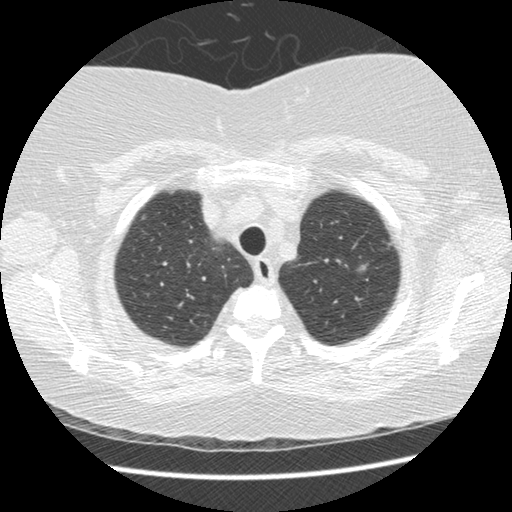
Chest CT, axial plane, 120 kVp, kernel STANDARD. Slice 414/474 from the bottom of the scan; thickness 1.25 mm; image width 330 mm.
Pulmonary nodule outlined by three of the four readers; box left=356, top=264, right=367, bottom=273 (the union of the readers' outlines on this slice); longest diameter on this slice 7.0 mm on average over the three outlines (6.6–7.8 mm). The readers' prevailing ratings and who disagreed, for the whole nodule: texture split among the readers: 1/5 (non-solid) (one), 3/5 (part-solid) (one), 5/5 (solid) (one); margin split among the readers: 2/5 (one), 3/5 (one), 4/5 (one); most readers (two of three) put sphericity at 4/5, others 5/5 (round) (one); calcification absent from all three readers; internal structure soft tissue from all three readers; subtlety 5/5 by two of three readers; the rest gave 4/5 (one); malignancy likelihood 4/5 from all three readers. Scale key (1–5): texture non-solid→solid, margin indistinct→circumscribed, sphericity linear→round, subtlety extremely subtle→obvious, malignancy likelihood highly unlikely→highly suspicious of cancer. Box edges are in pixels from the top-left corner of the image.